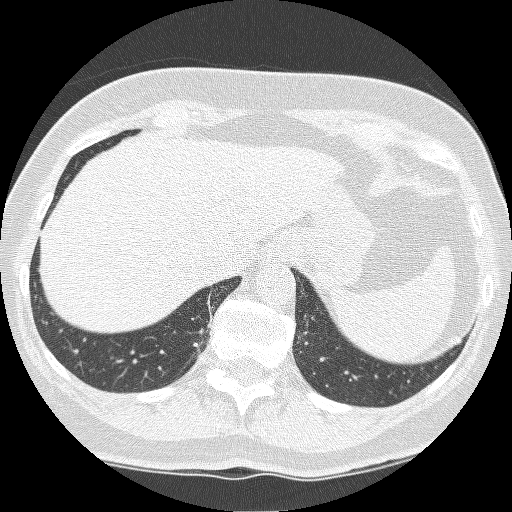
Slice 48/250 of a chest CT, counting up from the lowest; image width 300 mm, slice thickness 1.25 mm. Pulmonary nodule, outlined by three of the four readers, one of them on this slice. Box on this slice left=457, top=341, right=462, bottom=345, the one reader's outline on this slice; longest diameter on this slice 3.8 mm. Median ratings and the readers' spread, for the whole nodule: texture 5/5 (solid) at the median of three readers, spread 4/5 to 5/5 (solid); margin 4/5 at the median of three readers, spread 3/5 to 4/5; sphericity 3/5 (ovoid) from all three readers; calcification absent from all three readers; internal structure soft tissue from all three readers; subtlety 5/5 at the median of three readers, spread 4–5; median malignancy likelihood 4/5 (readers ranged 3–4). Scale key (1–5): texture non-solid→solid, margin indistinct→circumscribed, sphericity linear→round, subtlety extremely subtle→obvious, malignancy likelihood highly unlikely→highly suspicious of cancer. Box edges are in pixels from the top-left corner of the image.
Tube voltage 120 kVp; convolution kernel BONE.